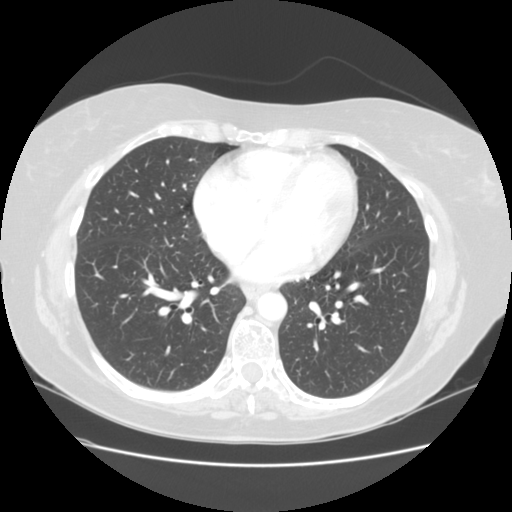
Axial slice 63 of 131 of a chest CT (slice 1 is the lowest), reconstructed with the STANDARD kernel at 120 kVp; 2.50 mm slice thickness and 360 mm image width.
No nodule 3 mm or larger was outlined here by any reader.